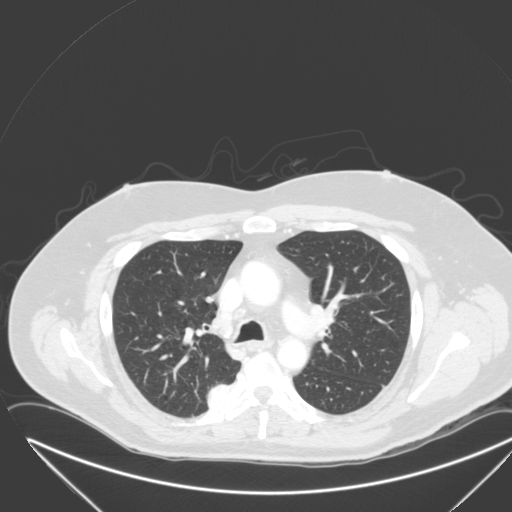
Chest CT, axial plane, 120 kVp, kernel B. Slice 212/315 from the bottom of the scan; thickness 2.00 mm; image width 425 mm.
Pulmonary nodule, outlined by one of the four readers. Box on this slice left=208, top=385, right=230, bottom=409, that reader's outline on this slice; longest diameter on this slice 25.3 mm. Ratings by that reader, for the whole nodule: texture 5/5 (solid); margin 4/5; sphericity 2/5; calcification absent; internal structure soft tissue; subtlety 5/5; malignancy likelihood 4/5. Scale key (1–5): texture non-solid→solid, margin indistinct→circumscribed, sphericity linear→round, subtlety extremely subtle→obvious, malignancy likelihood highly unlikely→highly suspicious of cancer. Box edges are in pixels from the top-left corner of the image.